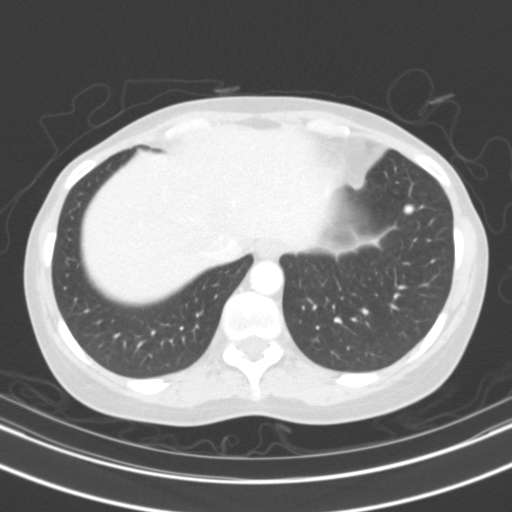
One axial slice (34 of 108, counting up from the lowest) of a chest CT acquired at 130 kVp with the B31s kernel; the image is 322 mm wide and the slice is 3.00 mm thick.
Pulmonary nodule, outlined by all four readers. Box on this slice left=403, top=204, right=415, bottom=215, the union of the readers' outlines on this slice; median longest diameter on this slice 7.7 mm (readers' outlines 6.6–8.2 mm). Ratings, median across the readers with their spread, for the whole nodule: texture 5/5 (solid) from all four readers; median margin 4.5/5 (readers ranged 4/5 to 5/5 (circumscribed)); median sphericity 3.5/5 (readers ranged 3/5 (ovoid) to 5/5 (round)); calcification solid calcification from all four readers; internal structure soft tissue from all four readers; subtlety 4/5 at the median of four readers, spread 4–5; malignancy likelihood 1/5 from all four readers. Scale key (1–5): texture non-solid→solid, margin indistinct→circumscribed, sphericity linear→round, subtlety extremely subtle→obvious, malignancy likelihood highly unlikely→highly suspicious of cancer. Box edges are in pixels from the top-left corner of the image.